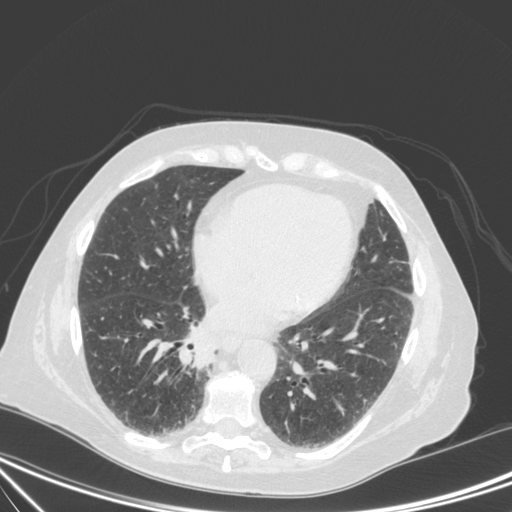
This is axial slice 127 of 350 (slice 1 is the lowest) of a chest CT; the image is 371 mm wide and the slice is 1.50 mm thick. Pulmonary nodule, outlined by one of the four readers. Box on this slice left=193, top=334, right=219, bottom=367, that reader's outline on this slice; longest diameter on this slice 28.7 mm. Ratings by that reader, for the whole nodule: texture 5/5 (solid); margin 3/5; sphericity 3/5 (ovoid); calcification absent; internal structure soft tissue; subtlety 5/5; malignancy likelihood 4/5. Scale key (1–5): texture non-solid→solid, margin indistinct→circumscribed, sphericity linear→round, subtlety extremely subtle→obvious, malignancy likelihood highly unlikely→highly suspicious of cancer. Box edges are in pixels from the top-left corner of the image.
Acquired at 120 kVp and reconstructed with the C kernel.